Chest CT, axial plane, 120 kVp, kernel STANDARD. Slice 168/449 from the bottom of the scan; thickness 1.25 mm; image width 380 mm.
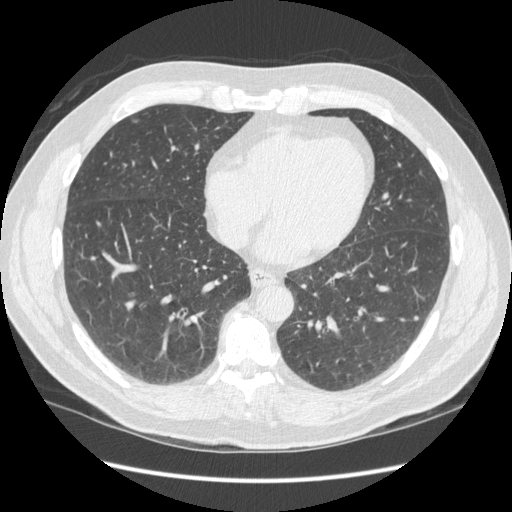
Two pulmonary nodules on this slice, listed from the image's left to its right. (1) Pulmonary nodule at left=132, top=119, right=139, bottom=124 (box = that reader's outline on this slice), outlined by one of the four readers; longest diameter on this slice 5.8 mm. Ratings by that reader, for the whole nodule: texture 5/5 (solid); margin 5/5 (circumscribed); sphericity 5/5 (round); calcification absent; internal structure soft tissue; subtlety 4/5; malignancy likelihood 3/5. (2) Pulmonary nodule, outlined by one of the four readers. Box on this slice left=415, top=317, right=418, bottom=320, that reader's outline on this slice; longest diameter on this slice 3.1 mm. That reader's ratings, for the whole nodule: texture 5/5 (solid); margin 5/5 (circumscribed); sphericity 5/5 (round); calcification absent; internal structure soft tissue; subtlety 2/5; malignancy likelihood 2/5. Scale key (1–5): texture non-solid→solid, margin indistinct→circumscribed, sphericity linear→round, subtlety extremely subtle→obvious, malignancy likelihood highly unlikely→highly suspicious of cancer. Box edges are in pixels from the top-left corner of the image.